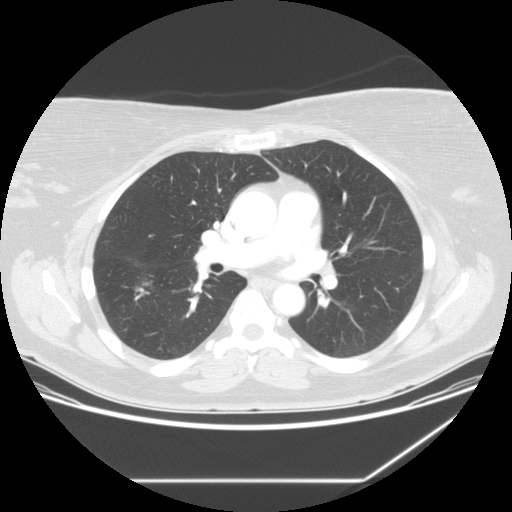
Chest CT, axial plane, 120 kVp, kernel STANDARD. Slice 76/133 from the bottom of the scan; thickness 2.50 mm; image width 400 mm.
Pulmonary nodule, outlined by all four readers, three of them on this slice. Box on this slice left=133, top=280, right=153, bottom=297, the union of the readers' outlines on this slice; longest diameter on this slice 14.1–16.4 mm across the three outlines. The readers' ratings, as ranges where they differ, for the whole nodule: texture 5/5 (solid), all four readers agreeing; margin from 4/5 to 5/5 (circumscribed) across the four readers; sphericity from 3/5 (ovoid) to 5/5 (round) across the four readers; calcification absent, all four readers agreeing; internal structure soft tissue, all four readers agreeing; subtlety from 4/5 to 5/5 across the four readers; malignancy likelihood 3–5/5 (the readers disagree). Scale key (1–5): texture non-solid→solid, margin indistinct→circumscribed, sphericity linear→round, subtlety extremely subtle→obvious, malignancy likelihood highly unlikely→highly suspicious of cancer. Box edges are in pixels from the top-left corner of the image.